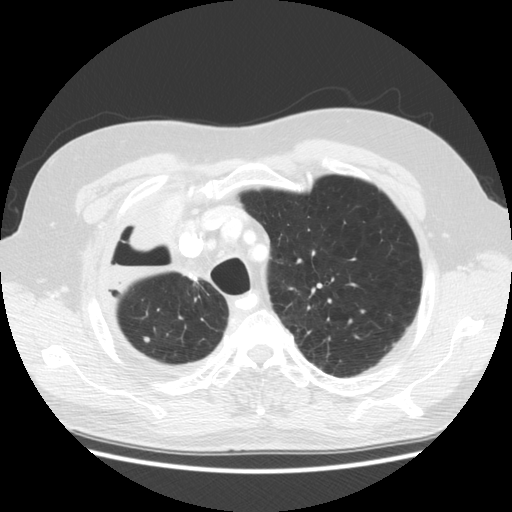
One axial slice (235 of 295, counting up from the lowest) of a chest CT acquired at 120 kVp with the STANDARD kernel; the image is 360 mm wide and the slice is 2.50 mm thick.
Pulmonary nodule outlined by all four readers; box left=142, top=336, right=151, bottom=344 (the union of the readers' outlines on this slice); the four outlines give a longest diameter on this slice between 5.5 and 7.0 mm. The readers' ratings, as ranges where they differ, for the whole nodule: texture 5/5 (solid), all four readers agreeing; margin from 3/5 to 5/5 (circumscribed) across the four readers; sphericity from 3/5 (ovoid) to 5/5 (round) across the four readers; calcification absent, all four readers agreeing; internal structure soft tissue, all four readers agreeing; subtlety from 2/5 to 5/5 across the four readers; malignancy likelihood from 2/5 to 3/5 across the four readers. Scale key (1–5): texture non-solid→solid, margin indistinct→circumscribed, sphericity linear→round, subtlety extremely subtle→obvious, malignancy likelihood highly unlikely→highly suspicious of cancer. Box edges are in pixels from the top-left corner of the image.